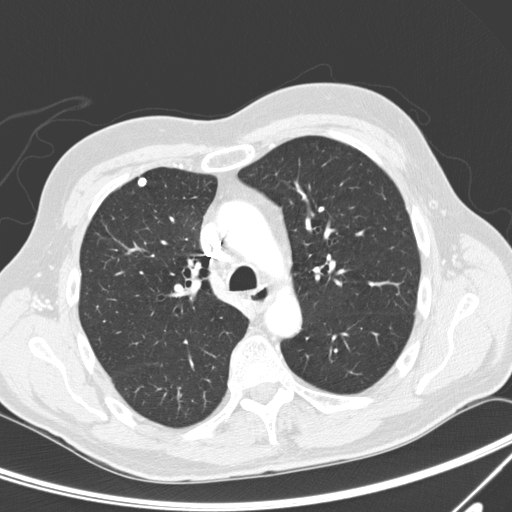
Chest CT, axial plane, 120 kVp, kernel D. Slice 185/300 from the bottom of the scan; thickness 2.00 mm; image width 347 mm.
Pulmonary nodule, outlined by all four readers. Box on this slice left=136, top=177, right=147, bottom=187, the union of the readers' outlines on this slice; longest diameter on this slice 6.9–8.3 mm across the four outlines. The readers' ratings, as ranges where they differ, for the whole nodule: texture 5/5 (solid), all four readers agreeing; margin from 4/5 to 5/5 (circumscribed) across the four readers; sphericity from 3/5 (ovoid) to 5/5 (round) across the four readers; calcification: solid calcification (three), absent (one); internal structure soft tissue from all four readers; subtlety 5/5 from all four readers; malignancy likelihood from 1/5 to 3/5 across the four readers. Scale key (1–5): texture non-solid→solid, margin indistinct→circumscribed, sphericity linear→round, subtlety extremely subtle→obvious, malignancy likelihood highly unlikely→highly suspicious of cancer. Box edges are in pixels from the top-left corner of the image.